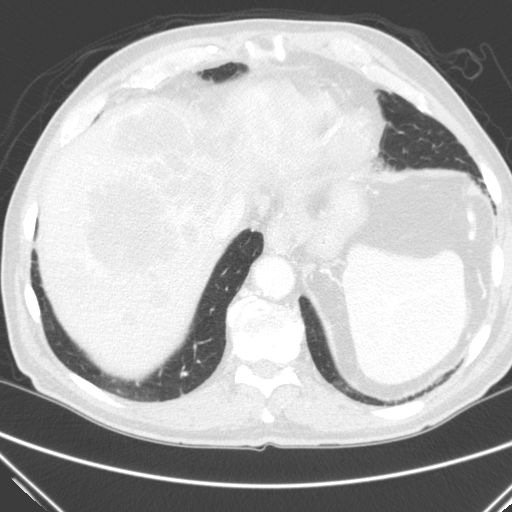
Chest CT, axial plane, 120 kVp, kernel C. Slice 48/290 from the bottom of the scan; thickness 2.00 mm; image width 349 mm.
Pulmonary nodule at left=181, top=371, right=188, bottom=377 (box = the union of the readers' outlines on this slice), outlined by three of the four readers; longest diameter on this slice 4.3 mm on average over the three outlines (3.4–5.5 mm). Ratings, by the readers' most common answer with dissent counted, for the whole nodule: texture 5/5 (solid) from all three readers; margin 5/5 (circumscribed), all three readers agreeing; most readers (two of three) put sphericity at 5/5 (round), others 4/5 (one); calcification absent by two of three readers, solid calcification (one); internal structure soft tissue, all three readers agreeing; subtlety 5/5 from all three readers; most readers (two of three) put malignancy likelihood at 1/5, others 3/5 (one). Scale key (1–5): texture non-solid→solid, margin indistinct→circumscribed, sphericity linear→round, subtlety extremely subtle→obvious, malignancy likelihood highly unlikely→highly suspicious of cancer. Box edges are in pixels from the top-left corner of the image.